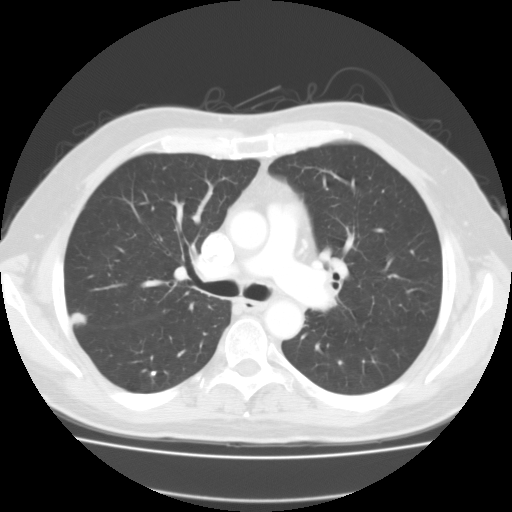
Axial chest CT slice 85 of 127 (counted from the lowest slice); tube voltage 135 kVp, convolution kernel FC01; slices 3.00 mm thick, image width 384 mm.
Pulmonary nodule at left=70, top=312, right=88, bottom=326 (box = the union of the readers' outlines on this slice), outlined by all four readers; the four outlines give a longest diameter on this slice between 11.4 and 14.4 mm. Ratings across the readers, for the whole nodule: texture from 1/5 (non-solid) to 5/5 (solid) across the four readers; margin from 2/5 to 3/5 across the four readers; sphericity 3/5 (ovoid) from all four readers; calcification absent from all four readers; internal structure soft tissue from all four readers; subtlety 3–5/5 (the readers disagree); malignancy likelihood 2–4/5 (the readers disagree). Scale key (1–5): texture non-solid→solid, margin indistinct→circumscribed, sphericity linear→round, subtlety extremely subtle→obvious, malignancy likelihood highly unlikely→highly suspicious of cancer. Box edges are in pixels from the top-left corner of the image.